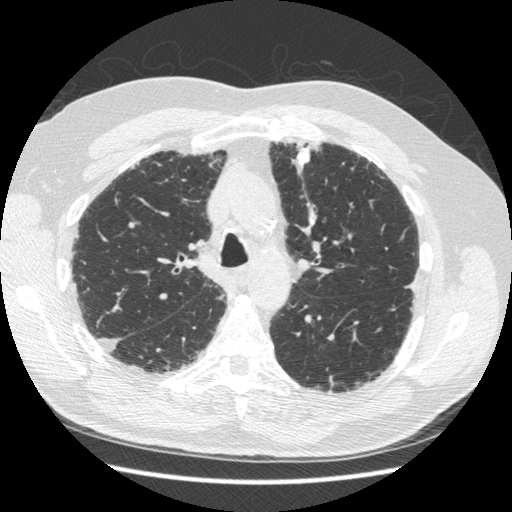
Axial chest CT slice 345 of 497 (counted from the lowest slice); tube voltage 120 kVp, convolution kernel STANDARD; slices 1.25 mm thick, image width 360 mm.
Pulmonary nodule, outlined by all four readers. Box on this slice left=295, top=146, right=311, bottom=167, the union of the readers' outlines on this slice; the four outlines give a longest diameter on this slice between 13.1 and 15.6 mm. Ratings across the readers, for the whole nodule: texture 5/5 (solid), all four readers agreeing; margin from 3/5 to 5/5 (circumscribed) across the four readers; sphericity from 2/5 to 5/5 (round) across the four readers; calcification solid calcification from all four readers; internal structure soft tissue, all four readers agreeing; subtlety 5/5 from all four readers; malignancy likelihood 1/5 from all four readers. Scale key (1–5): texture non-solid→solid, margin indistinct→circumscribed, sphericity linear→round, subtlety extremely subtle→obvious, malignancy likelihood highly unlikely→highly suspicious of cancer. Box edges are in pixels from the top-left corner of the image.